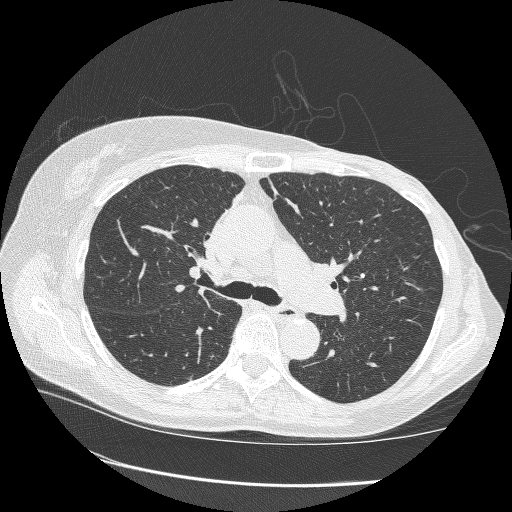
Axial slice 185 of 265 of a chest CT (slice 1 is the lowest), reconstructed with the BONE kernel at 120 kVp; 1.25 mm slice thickness and 340 mm image width.
Pulmonary nodule outlined by one of the four readers; box left=360, top=273, right=365, bottom=278 (that reader's outline on this slice); longest diameter on this slice 3.9 mm. Ratings by that reader, for the whole nodule: texture 5/5 (solid); margin 5/5 (circumscribed); sphericity 5/5 (round); calcification solid calcification; internal structure soft tissue; subtlety 1/5; malignancy likelihood 1/5. Scale key (1–5): texture non-solid→solid, margin indistinct→circumscribed, sphericity linear→round, subtlety extremely subtle→obvious, malignancy likelihood highly unlikely→highly suspicious of cancer. Box edges are in pixels from the top-left corner of the image.